Axial chest CT slice 299 of 465 (counted from the lowest slice); tube voltage 120 kVp, convolution kernel STANDARD; slices 1.25 mm thick, image width 300 mm.
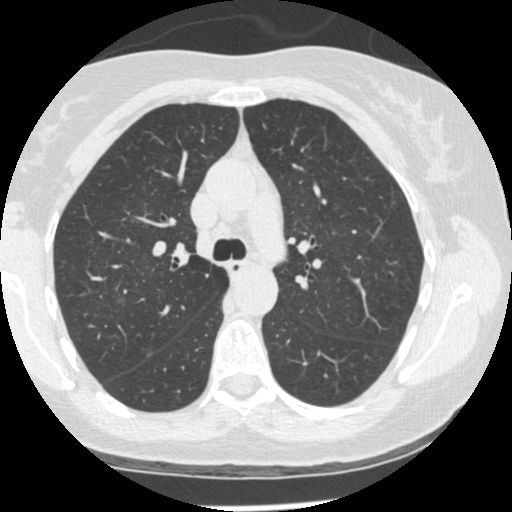
Pulmonary nodule, outlined by one of the four readers. Box on this slice left=117, top=297, right=126, bottom=304, that reader's outline on this slice; longest diameter on this slice 5.6 mm. Ratings by that reader, for the whole nodule: texture 1/5 (non-solid); margin 1/5 (indistinct); sphericity 3/5 (ovoid); calcification absent; internal structure soft tissue; subtlety 5/5; malignancy likelihood 3/5. Scale key (1–5): texture non-solid→solid, margin indistinct→circumscribed, sphericity linear→round, subtlety extremely subtle→obvious, malignancy likelihood highly unlikely→highly suspicious of cancer. Box edges are in pixels from the top-left corner of the image.